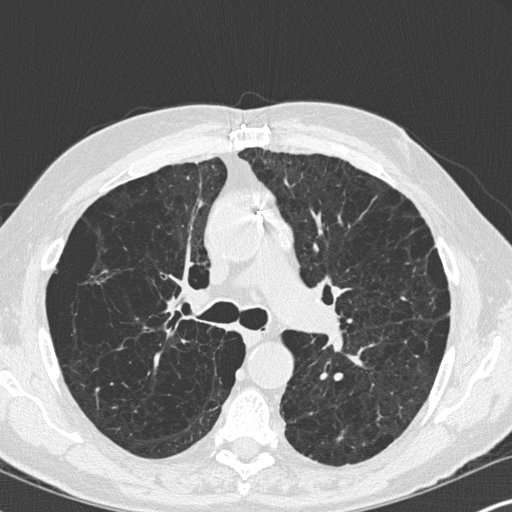
One axial slice (204 of 347, counting up from the lowest) of a chest CT acquired at 120 kVp with the B45f kernel; the image is 320 mm wide and the slice is 1.00 mm thick.
Pulmonary nodule at left=336, top=430, right=345, bottom=442 (box = the one reader's outline on this slice), outlined by all four readers, one of them on this slice; longest diameter on this slice 8.7 mm. The readers' ratings, as ranges where they differ, for the whole nodule: texture from 4/5 to 5/5 (solid) across the four readers; margin from 2/5 to 5/5 (circumscribed) across the four readers; sphericity from 2/5 to 4/5 across the four readers; calcification absent, all four readers agreeing; internal structure soft tissue, all four readers agreeing; subtlety rated between 4 and 5 out of 5 by the four readers; malignancy likelihood from 3/5 to 4/5 across the four readers. Scale key (1–5): texture non-solid→solid, margin indistinct→circumscribed, sphericity linear→round, subtlety extremely subtle→obvious, malignancy likelihood highly unlikely→highly suspicious of cancer. Box edges are in pixels from the top-left corner of the image.